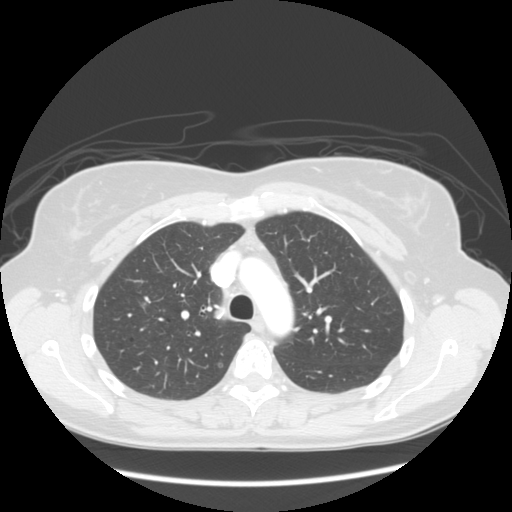
Slice 94/133 of a chest CT, counting up from the lowest; image width 360 mm, slice thickness 2.50 mm. Pulmonary nodule at left=217, top=362, right=224, bottom=368 (box = that reader's outline on this slice), outlined by one of the four readers; longest diameter on this slice 5.7 mm. That reader's ratings, for the whole nodule: texture 3/5 (part-solid); margin 2/5; sphericity 5/5 (round); calcification absent; internal structure soft tissue; subtlety 1/5; malignancy likelihood 2/5. Scale key (1–5): texture non-solid→solid, margin indistinct→circumscribed, sphericity linear→round, subtlety extremely subtle→obvious, malignancy likelihood highly unlikely→highly suspicious of cancer. Box edges are in pixels from the top-left corner of the image.
Acquired at 120 kVp and reconstructed with the STANDARD kernel.